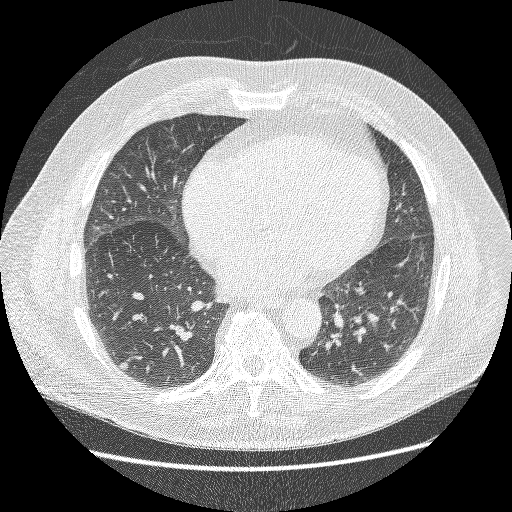
Axial slice 137 of 267 of a chest CT (slice 1 is the lowest), reconstructed with the BONE kernel at 120 kVp; 1.25 mm slice thickness and 385 mm image width.
Pulmonary nodule outlined by all four readers; box left=118, top=362, right=129, bottom=371 (the union of the readers' outlines on this slice); median longest diameter on this slice 7.1 mm (readers' outlines 6.9–8.6 mm). Median ratings and the readers' spread, for the whole nodule: texture 5/5 (solid) at the median of four readers, spread 4/5 to 5/5 (solid); median margin 4.5/5 (readers ranged 4/5 to 5/5 (circumscribed)); median sphericity 5/5 (round) (readers ranged 4/5 to 5/5 (round)); calcification absent, all four readers agreeing; internal structure soft tissue from all four readers; median subtlety 3/5 (readers ranged 2–4); malignancy likelihood 3/5 at the median of four readers, spread 2–3. Scale key (1–5): texture non-solid→solid, margin indistinct→circumscribed, sphericity linear→round, subtlety extremely subtle→obvious, malignancy likelihood highly unlikely→highly suspicious of cancer. Box edges are in pixels from the top-left corner of the image.